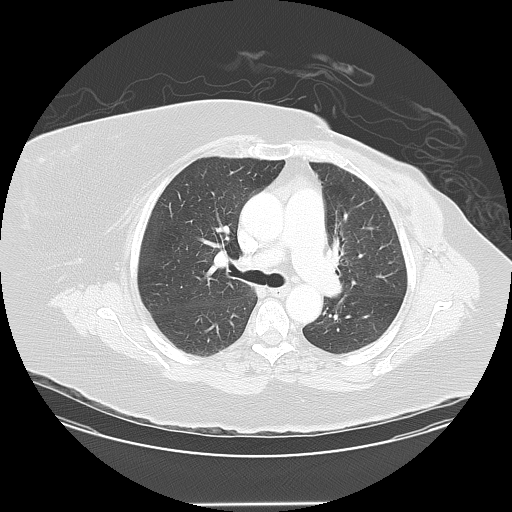
This is axial slice 93 of 133 (slice 1 is the lowest) of a chest CT; the image is 440 mm wide and the slice is 2.50 mm thick. No nodule of 3 mm or larger was outlined by any of the four readers on this slice.
Acquired at 120 kVp and reconstructed with the LUNG kernel.